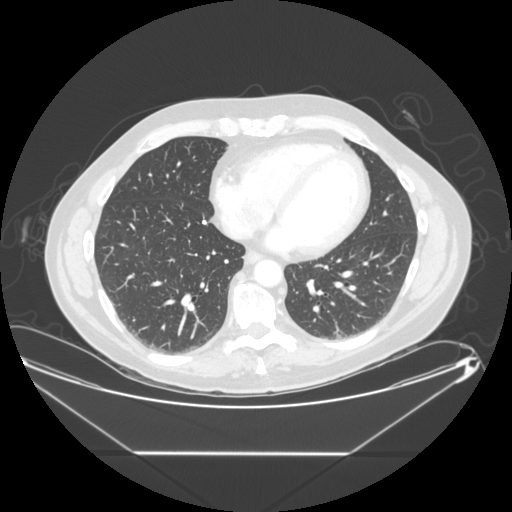
Axial chest CT slice 94 of 265 (counted from the lowest slice); tube voltage 120 kVp, convolution kernel STANDARD; slices 1.25 mm thick, image width 452 mm.
Pulmonary nodule at left=201, top=219, right=208, bottom=226 (box = the union of the readers' outlines on this slice), outlined by three of the four readers; longest diameter on this slice 5.8 mm on average over the three outlines (5.1–6.7 mm). Ratings, by the readers' most common answer with dissent counted, for the whole nodule: texture 5/5 (solid), all three readers agreeing; margin 5/5 (circumscribed), all three readers agreeing; most readers (two of three) put sphericity at 5/5 (round), others 4/5 (one); calcification solid calcification, all three readers agreeing; internal structure soft tissue, all three readers agreeing; subtlety 5/5 by two of three readers; the rest gave 4/5 (one); malignancy likelihood 1/5 from all three readers. Scale key (1–5): texture non-solid→solid, margin indistinct→circumscribed, sphericity linear→round, subtlety extremely subtle→obvious, malignancy likelihood highly unlikely→highly suspicious of cancer. Box edges are in pixels from the top-left corner of the image.